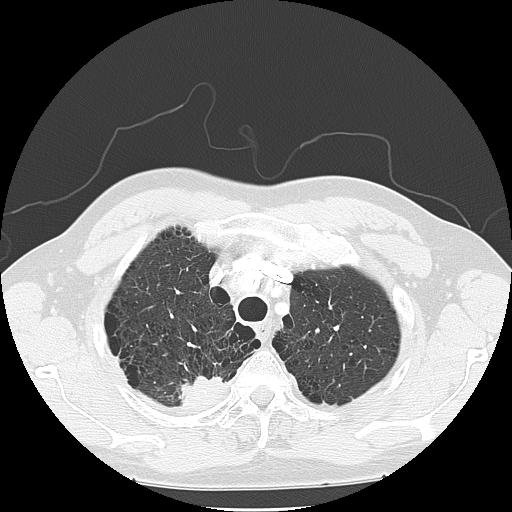
Slice 109/133 of a chest CT, counting up from the lowest; image width 360 mm, slice thickness 2.50 mm. Pulmonary nodule outlined by one of the four readers; box left=181, top=377, right=223, bottom=404 (that reader's outline on this slice); longest diameter on this slice 33.5 mm. That reader's ratings, for the whole nodule: texture 5/5 (solid); margin 3/5; sphericity 3/5 (ovoid); calcification absent; internal structure soft tissue; subtlety 5/5; malignancy likelihood 2/5. Scale key (1–5): texture non-solid→solid, margin indistinct→circumscribed, sphericity linear→round, subtlety extremely subtle→obvious, malignancy likelihood highly unlikely→highly suspicious of cancer. Box edges are in pixels from the top-left corner of the image.
Acquired at 120 kVp and reconstructed with the LUNG kernel.